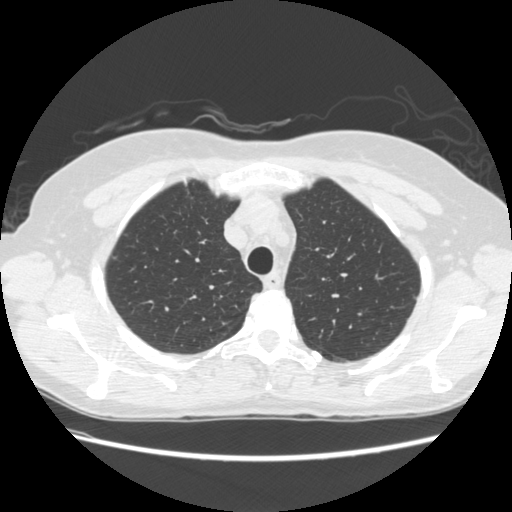
Chest CT, axial plane, 120 kVp, kernel STANDARD. Slice 199/261 from the bottom of the scan; thickness 1.25 mm; image width 349 mm.
Pulmonary nodule at left=333, top=356, right=349, bottom=363 (box = the union of the readers' outlines on this slice), outlined by two of the four readers; longest diameter on this slice 9.8 mm on average over the two outlines (8.0–11.6 mm). The readers' prevailing ratings and who disagreed, for the whole nodule: texture split among the readers: 1/5 (non-solid) (one), 2/5 (one); margin split among the readers: 1/5 (indistinct) (one), 2/5 (one); sphericity split among the readers: 3/5 (ovoid) (one), 5/5 (round) (one); calcification absent, both readers agreeing; internal structure soft tissue from both readers; subtlety split among the readers: 1/5 (one), 2/5 (one); malignancy likelihood split among the readers: 4/5 (one), 5/5 (one). Scale key (1–5): texture non-solid→solid, margin indistinct→circumscribed, sphericity linear→round, subtlety extremely subtle→obvious, malignancy likelihood highly unlikely→highly suspicious of cancer. Box edges are in pixels from the top-left corner of the image.